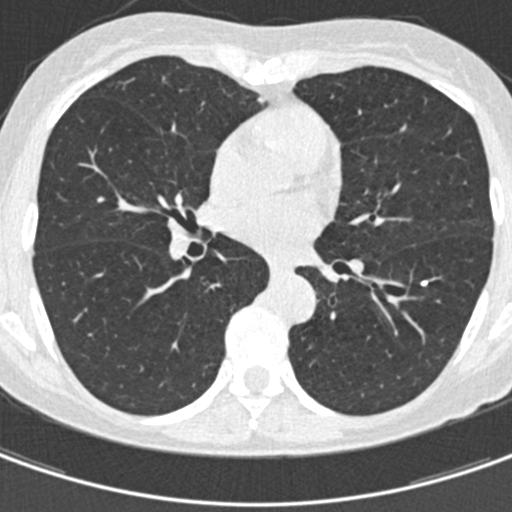
Axial chest CT slice 225 of 429 (counted from the lowest slice); 0.75 mm thick, image width 275 mm. Pulmonary nodule outlined by one of the four readers; box left=421, top=281, right=428, bottom=286 (that reader's outline on this slice); longest diameter on this slice 4.3 mm. Ratings by that reader, for the whole nodule: texture 5/5 (solid); margin 5/5 (circumscribed); sphericity 4/5; calcification solid calcification; internal structure soft tissue; subtlety 2/5; malignancy likelihood 1/5. Scale key (1–5): texture non-solid→solid, margin indistinct→circumscribed, sphericity linear→round, subtlety extremely subtle→obvious, malignancy likelihood highly unlikely→highly suspicious of cancer. Box edges are in pixels from the top-left corner of the image.
Acquired at 120 kVp and reconstructed with the B30f kernel.